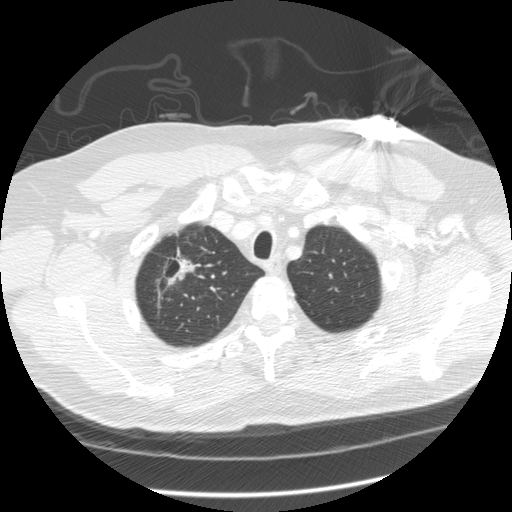
Axial chest CT slice 264 of 305 (counted from the lowest slice); 1.25 mm thick, image width 375 mm. Pulmonary nodule, outlined by three of the four readers. Box on this slice left=157, top=247, right=201, bottom=295, the union of the readers' outlines on this slice; the three outlines give a longest diameter on this slice between 24.2 and 39.4 mm. Ratings across the readers, for the whole nodule: texture from 3/5 (part-solid) to 5/5 (solid) across the three readers; margin from 1/5 (indistinct) to 4/5 across the three readers; sphericity from 2/5 to 3/5 (ovoid) across the three readers; calcification absent from all three readers; internal structure soft tissue from all three readers; subtlety 5/5, all three readers agreeing; malignancy likelihood 5/5, all three readers agreeing. Scale key (1–5): texture non-solid→solid, margin indistinct→circumscribed, sphericity linear→round, subtlety extremely subtle→obvious, malignancy likelihood highly unlikely→highly suspicious of cancer. Box edges are in pixels from the top-left corner of the image.
Scan settings: 120 kVp, STANDARD reconstruction kernel.